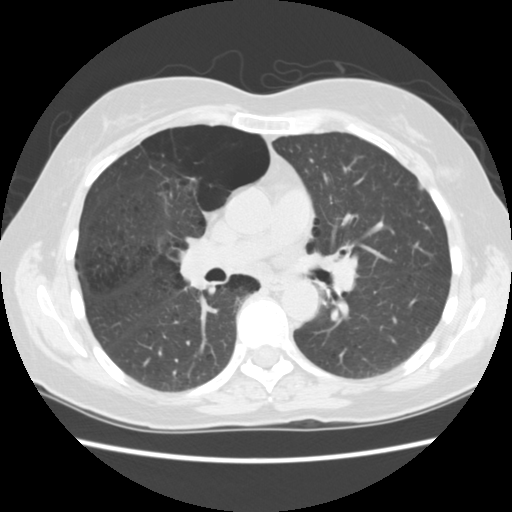
Slice 84/156 of a chest CT, counting up from the lowest; image width 330 mm, slice thickness 2.50 mm. Pulmonary nodule outlined by three of the four readers; box left=416, top=180, right=424, bottom=191 (the union of the readers' outlines on this slice); longest diameter on this slice 6.2 mm on average over the three outlines (5.2–7.3 mm). Ratings, by the readers' most common answer with dissent counted, for the whole nodule: texture 5/5 (solid) from all three readers; most readers (two of three) put margin at 5/5 (circumscribed), others 4/5 (one); sphericity 3/5 (ovoid), all three readers agreeing; calcification absent, all three readers agreeing; internal structure soft tissue from all three readers; most readers (two of three) put subtlety at 5/5, others 4/5 (one); most readers (two of three) put malignancy likelihood at 2/5, others 3/5 (one). Scale key (1–5): texture non-solid→solid, margin indistinct→circumscribed, sphericity linear→round, subtlety extremely subtle→obvious, malignancy likelihood highly unlikely→highly suspicious of cancer. Box edges are in pixels from the top-left corner of the image.
Scan settings: 120 kVp, STANDARD reconstruction kernel.